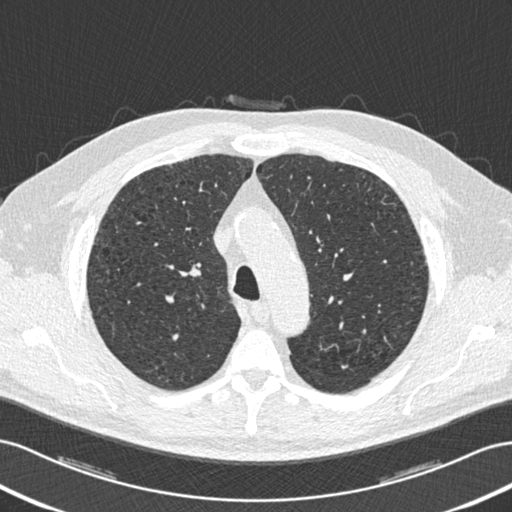
Slice 392/506 of a chest CT, counting up from the lowest; image width 358 mm, slice thickness 0.75 mm. Two pulmonary nodules are outlined on this slice; from the image's left to its right: (1) Pulmonary nodule, outlined by one of the four readers. Box on this slice left=188, top=268, right=201, bottom=277, that reader's outline on this slice; longest diameter on this slice 9.3 mm. Ratings by that reader, for the whole nodule: texture 5/5 (solid); margin 4/5; sphericity 2/5; calcification absent; internal structure soft tissue; subtlety 2/5; malignancy likelihood 3/5. (2) Pulmonary nodule outlined by two of the four readers; box left=341, top=364, right=349, bottom=369 (the union of the readers' outlines on this slice); longest diameter on this slice 4.9 mm on average over the two outlines (3.6–6.3 mm). The readers' prevailing ratings and who disagreed, for the whole nodule: texture 5/5 (solid) from both readers; margin split among the readers: 4/5 (one), 5/5 (circumscribed) (one); sphericity split among the readers: 3/5 (ovoid) (one), 4/5 (one); calcification absent from both readers; internal structure soft tissue, both readers agreeing; subtlety split among the readers: 3/5 (one), 5/5 (one); malignancy likelihood 3/5 from both readers. Scale key (1–5): texture non-solid→solid, margin indistinct→circumscribed, sphericity linear→round, subtlety extremely subtle→obvious, malignancy likelihood highly unlikely→highly suspicious of cancer. Box edges are in pixels from the top-left corner of the image.
Scan settings: 120 kVp, B30f reconstruction kernel.